Chest CT, axial plane, 120 kVp, kernel BONE. Slice 247/278 from the bottom of the scan; thickness 1.25 mm; image width 364 mm.
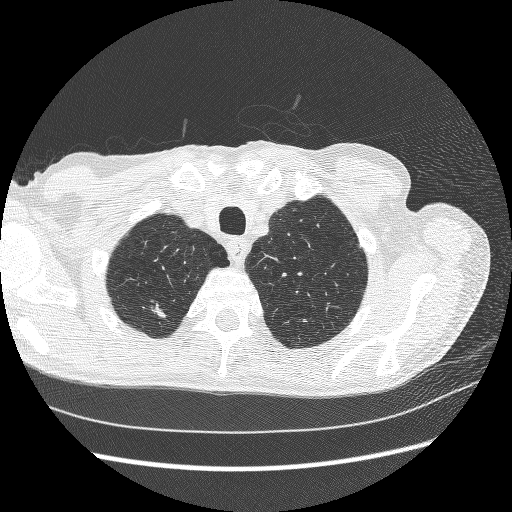
Pulmonary nodule at left=152, top=303, right=167, bottom=318 (box = the union of the readers' outlines on this slice), outlined by three of the four readers; longest diameter on this slice 11.6 mm on average over the three outlines (10.3–12.8 mm). The readers' prevailing ratings and who disagreed, for the whole nodule: texture 5/5 (solid) by two of three readers; the rest gave 4/5 (one); margin split among the readers: 1/5 (indistinct) (one), 3/5 (one), 4/5 (one); sphericity split among the readers: 1/5 (linear) (one), 3/5 (ovoid) (one), 4/5 (one); calcification absent from all three readers; internal structure soft tissue from all three readers; most readers (two of three) put subtlety at 5/5, others 4/5 (one); most readers (two of three) put malignancy likelihood at 3/5, others 4/5 (one). Scale key (1–5): texture non-solid→solid, margin indistinct→circumscribed, sphericity linear→round, subtlety extremely subtle→obvious, malignancy likelihood highly unlikely→highly suspicious of cancer. Box edges are in pixels from the top-left corner of the image.